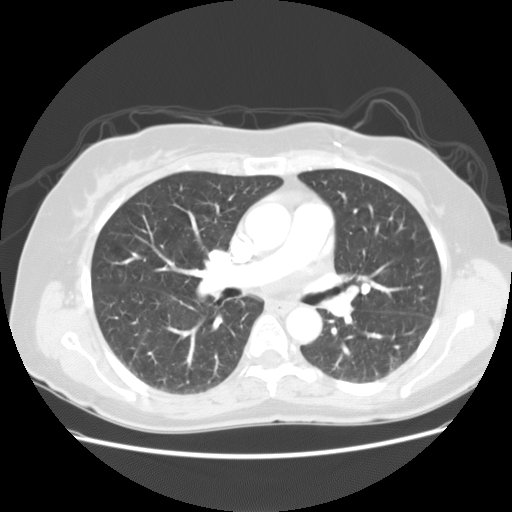
Chest CT, axial plane, 120 kVp, kernel STANDARD. Slice 68/113 from the bottom of the scan; thickness 2.50 mm; image width 360 mm.
Pulmonary nodule, outlined by one of the four readers. Box on this slice left=361, top=283, right=371, bottom=295, that reader's outline on this slice; longest diameter on this slice 9.1 mm. Ratings by that reader, for the whole nodule: texture 5/5 (solid); margin 5/5 (circumscribed); sphericity 4/5; calcification solid calcification; internal structure soft tissue; subtlety 4/5; malignancy likelihood 1/5. Scale key (1–5): texture non-solid→solid, margin indistinct→circumscribed, sphericity linear→round, subtlety extremely subtle→obvious, malignancy likelihood highly unlikely→highly suspicious of cancer. Box edges are in pixels from the top-left corner of the image.